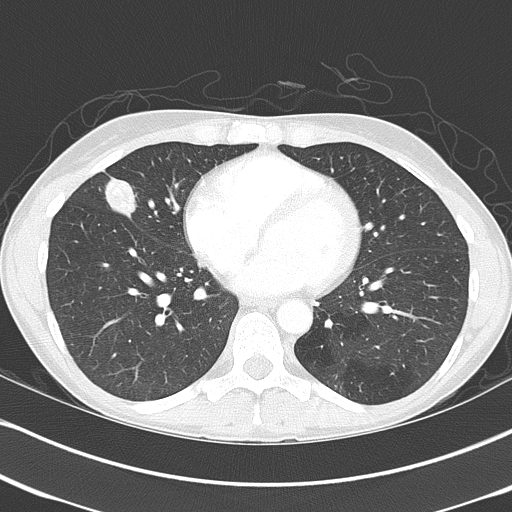
Axial slice 177 of 368 of a chest CT (slice 1 is the lowest), reconstructed with the B70f kernel at 120 kVp; 2.00 mm slice thickness and 319 mm image width.
Pulmonary nodule at left=104, top=173, right=138, bottom=220 (box = the union of the readers' outlines on this slice), outlined by all four readers; the four outlines give a longest diameter on this slice between 25.1 and 34.1 mm. The readers' ratings, as ranges where they differ, for the whole nodule: texture 5/5 (solid) from all four readers; margin from 2/5 to 5/5 (circumscribed) across the four readers; sphericity from 2/5 to 3/5 (ovoid) across the four readers; calcification split among the readers: laminated calcification (one), absent (one), popcorn calcification (one), non-central calcification (one); internal structure soft tissue, all four readers agreeing; subtlety 5/5 from all four readers; malignancy likelihood from 1/5 to 5/5 across the four readers. Scale key (1–5): texture non-solid→solid, margin indistinct→circumscribed, sphericity linear→round, subtlety extremely subtle→obvious, malignancy likelihood highly unlikely→highly suspicious of cancer. Box edges are in pixels from the top-left corner of the image.